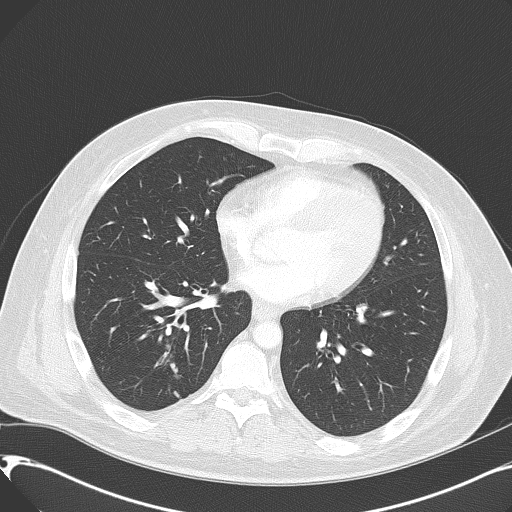
Axial chest CT slice 238 of 416 (counted from the lowest slice); tube voltage 120 kVp, convolution kernel B70f; slices 2.00 mm thick, image width 370 mm.
Pulmonary nodule outlined by one of the four readers; box left=173, top=374, right=181, bottom=380 (that reader's outline on this slice); longest diameter on this slice 6.7 mm. Ratings by that reader, for the whole nodule: texture 1/5 (non-solid); margin 2/5; sphericity 5/5 (round); calcification absent; internal structure soft tissue; subtlety 1/5; malignancy likelihood 2/5. Scale key (1–5): texture non-solid→solid, margin indistinct→circumscribed, sphericity linear→round, subtlety extremely subtle→obvious, malignancy likelihood highly unlikely→highly suspicious of cancer. Box edges are in pixels from the top-left corner of the image.